Axial slice 104 of 433 of a chest CT (slice 1 is the lowest), reconstructed with the STANDARD kernel at 120 kVp; 1.25 mm slice thickness and 280 mm image width.
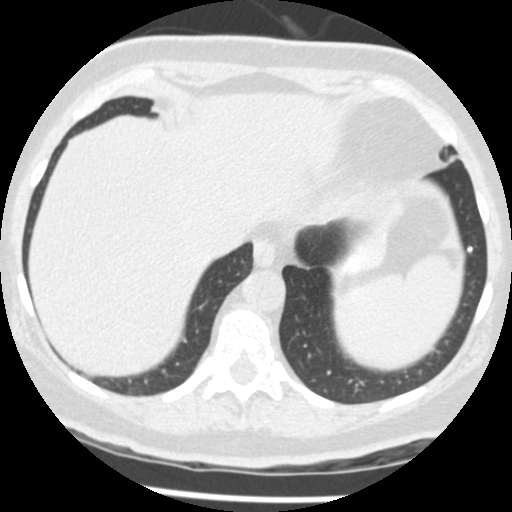
Pulmonary nodule at left=467, top=246, right=473, bottom=252 (box = the union of the readers' outlines on this slice), outlined by two of the four readers; median longest diameter on this slice 4.3 mm (readers' outlines 4.3 mm). Median ratings and the readers' spread, for the whole nodule: texture 5/5 (solid) from both readers; margin 5/5 (circumscribed), both readers agreeing; sphericity 5/5 (round), both readers agreeing; calcification solid calcification from both readers; internal structure soft tissue from both readers; subtlety 5/5, both readers agreeing; malignancy likelihood 1/5, both readers agreeing. Scale key (1–5): texture non-solid→solid, margin indistinct→circumscribed, sphericity linear→round, subtlety extremely subtle→obvious, malignancy likelihood highly unlikely→highly suspicious of cancer. Box edges are in pixels from the top-left corner of the image.